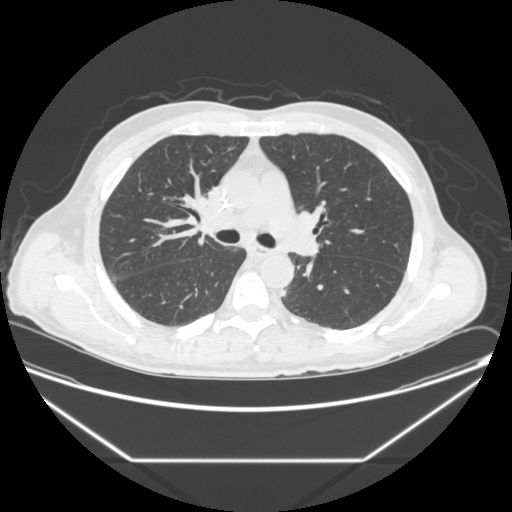
Axial chest CT slice 139 of 251 (counted from the lowest slice); tube voltage 120 kVp, convolution kernel STANDARD; slices 1.25 mm thick, image width 414 mm.
Pulmonary nodule at left=281, top=290, right=286, bottom=296 (box = the union of the readers' outlines on this slice), outlined by three of the four readers; median longest diameter on this slice 5.8 mm (readers' outlines 5.4–5.8 mm). Median ratings and the readers' spread, for the whole nodule: texture 5/5 (solid), all three readers agreeing; median margin 4/5 (readers ranged 4/5 to 5/5 (circumscribed)); sphericity 4/5 at the median of three readers, spread 3/5 (ovoid) to 5/5 (round); calcification absent from all three readers; internal structure soft tissue, all three readers agreeing; median subtlety 2/5 (readers ranged 1–5); malignancy likelihood 3/5 at the median of three readers, spread 2–3. Scale key (1–5): texture non-solid→solid, margin indistinct→circumscribed, sphericity linear→round, subtlety extremely subtle→obvious, malignancy likelihood highly unlikely→highly suspicious of cancer. Box edges are in pixels from the top-left corner of the image.